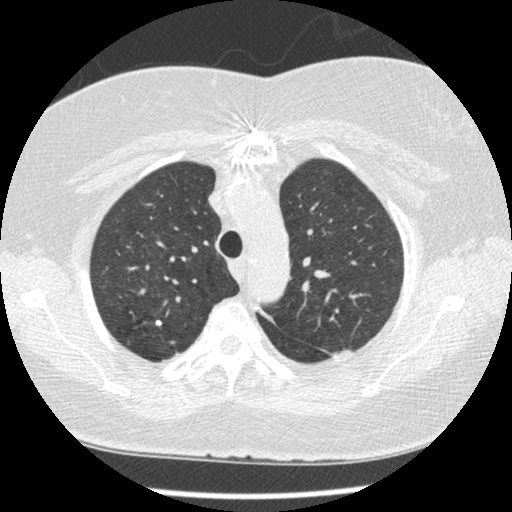
Axial slice 279 of 375 of a chest CT (slice 1 is the lowest), reconstructed with the STANDARD kernel at 120 kVp; 1.25 mm slice thickness and 320 mm image width.
Two pulmonary nodules on this slice, listed from the image's left to its right. (1) Pulmonary nodule, outlined by three of the four readers. Box on this slice left=154, top=319, right=162, bottom=326, the union of the readers' outlines on this slice; the three outlines give a longest diameter on this slice between 4.0 and 5.4 mm. Ratings across the readers, for the whole nodule: texture 5/5 (solid), all three readers agreeing; margin 5/5 (circumscribed), all three readers agreeing; sphericity from 4/5 to 5/5 (round) across the three readers; calcification: solid calcification (two), absent (one); internal structure soft tissue, all three readers agreeing; subtlety from 4/5 to 5/5 across the three readers; malignancy likelihood 1–2/5 (the readers disagree). (2) Pulmonary nodule, outlined by two of the four readers, one of them on this slice. Box on this slice left=168, top=339, right=177, bottom=344, the one reader's outline on this slice; longest diameter on this slice 6.2 mm. Ratings, by the readers' most common answer with dissent counted, for the whole nodule: texture 5/5 (solid) from both readers; margin 5/5 (circumscribed) from both readers; sphericity split among the readers: 3/5 (ovoid) (one), 4/5 (one); calcification split among the readers: solid calcification (one), absent (one); internal structure soft tissue, both readers agreeing; subtlety split among the readers: 4/5 (one), 5/5 (one); malignancy likelihood split among the readers: 1/5 (one), 3/5 (one). Scale key (1–5): texture non-solid→solid, margin indistinct→circumscribed, sphericity linear→round, subtlety extremely subtle→obvious, malignancy likelihood highly unlikely→highly suspicious of cancer. Box edges are in pixels from the top-left corner of the image.